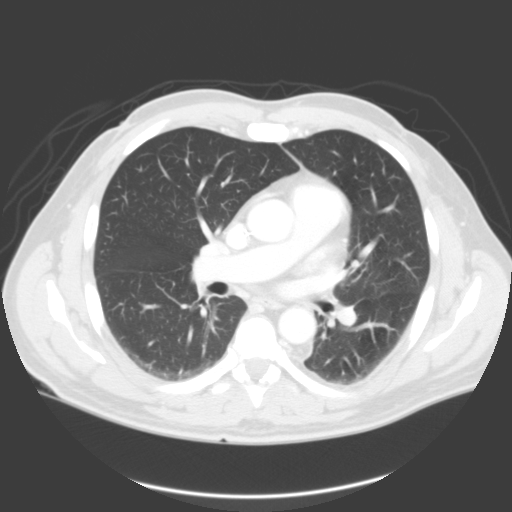
Axial slice 48 of 95 of a chest CT (slice 1 is the lowest), reconstructed with the B kernel at 120 kVp; 3.00 mm slice thickness and 384 mm image width.
This slice carries no reader outline of a nodule 3 mm or larger.